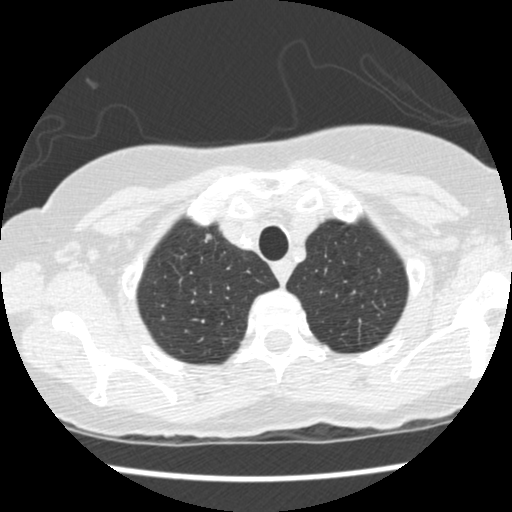
Axial chest CT slice 399 of 458 (counted from the lowest slice); tube voltage 120 kVp, convolution kernel STANDARD; slices 1.25 mm thick, image width 300 mm.
Pulmonary nodule at left=204, top=233, right=212, bottom=243 (box = the union of the readers' outlines on this slice), outlined by all four readers; median longest diameter on this slice 5.5 mm (readers' outlines 4.2–6.8 mm). Ratings, median across the readers with their spread, for the whole nodule: median texture 5/5 (solid) (readers ranged 4/5 to 5/5 (solid)); median margin 4.5/5 (readers ranged 4/5 to 5/5 (circumscribed)); sphericity 3.5/5 at the median of four readers, spread 3/5 (ovoid) to 5/5 (round); calcification absent, all four readers agreeing; internal structure soft tissue from all four readers; subtlety 4.5/5 at the median of four readers, spread 4–5; malignancy likelihood 3.5/5 at the median of four readers, spread 2–4. Scale key (1–5): texture non-solid→solid, margin indistinct→circumscribed, sphericity linear→round, subtlety extremely subtle→obvious, malignancy likelihood highly unlikely→highly suspicious of cancer. Box edges are in pixels from the top-left corner of the image.